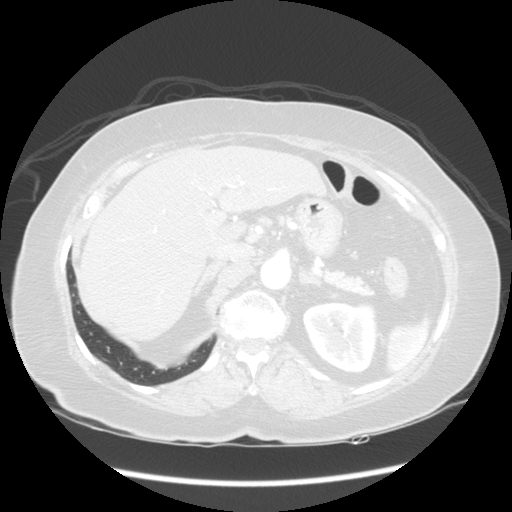
Axial slice 40 of 141 of a chest CT (slice 1 is the lowest), reconstructed with the STANDARD kernel at 120 kVp; 2.50 mm slice thickness and 360 mm image width.
Pulmonary nodule, outlined by all four readers, one of them on this slice. Box on this slice left=156, top=364, right=166, bottom=370, the one reader's outline on this slice; longest diameter on this slice 7.3 mm. Ratings, median across the readers with their spread, for the whole nodule: texture 5/5 (solid), all four readers agreeing; median margin 4/5 (readers ranged 3/5 to 4/5); sphericity 3.5/5 at the median of four readers, spread 3/5 (ovoid) to 4/5; calcification absent, all four readers agreeing; internal structure soft tissue from all four readers; median subtlety 5/5 (readers ranged 4–5); malignancy likelihood 4.5/5 at the median of four readers, spread 4–5. Scale key (1–5): texture non-solid→solid, margin indistinct→circumscribed, sphericity linear→round, subtlety extremely subtle→obvious, malignancy likelihood highly unlikely→highly suspicious of cancer. Box edges are in pixels from the top-left corner of the image.